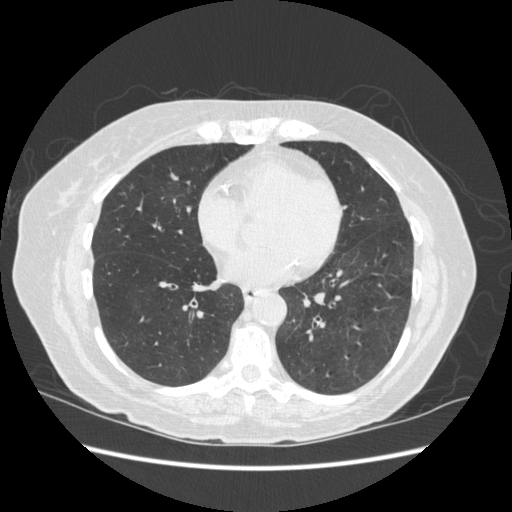
This is axial slice 216 of 513 (slice 1 is the lowest) of a chest CT; the image is 360 mm wide and the slice is 1.25 mm thick. Pulmonary nodule, outlined by three of the four readers. Box on this slice left=170, top=172, right=179, bottom=181, the union of the readers' outlines on this slice; median longest diameter on this slice 7.5 mm (readers' outlines 7.0–7.6 mm). Median ratings and the readers' spread, for the whole nodule: texture 5/5 (solid) at the median of three readers, spread 4/5 to 5/5 (solid); median margin 4/5 (readers ranged 3/5 to 5/5 (circumscribed)); sphericity 3/5 (ovoid), all three readers agreeing; calcification absent, all three readers agreeing; internal structure soft tissue, all three readers agreeing; subtlety 4/5 from all three readers; malignancy likelihood 3/5 at the median of three readers, spread 1–4. Scale key (1–5): texture non-solid→solid, margin indistinct→circumscribed, sphericity linear→round, subtlety extremely subtle→obvious, malignancy likelihood highly unlikely→highly suspicious of cancer. Box edges are in pixels from the top-left corner of the image.
Tube voltage 120 kVp; convolution kernel STANDARD.